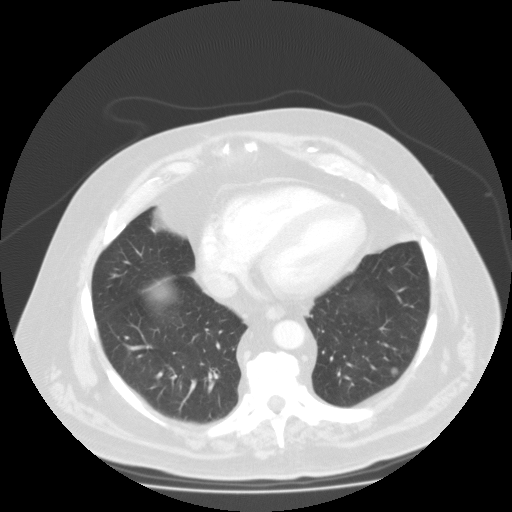
Axial chest CT slice 49 of 123 (counted from the lowest slice); 3.00 mm thick, image width 449 mm. Pulmonary nodule outlined by all four readers; box left=390, top=367, right=399, bottom=376 (the union of the readers' outlines on this slice); the four outlines give a longest diameter on this slice between 3.9 and 8.8 mm. Ratings across the readers, for the whole nodule: texture 5/5 (solid) from all four readers; margin 5/5 (circumscribed), all four readers agreeing; sphericity 5/5 (round), all four readers agreeing; calcification absent from all four readers; internal structure soft tissue, all four readers agreeing; subtlety 3–5/5 (the readers disagree); malignancy likelihood 2–4/5 (the readers disagree). Scale key (1–5): texture non-solid→solid, margin indistinct→circumscribed, sphericity linear→round, subtlety extremely subtle→obvious, malignancy likelihood highly unlikely→highly suspicious of cancer. Box edges are in pixels from the top-left corner of the image.
Scan settings: 135 kVp, FC01 reconstruction kernel.